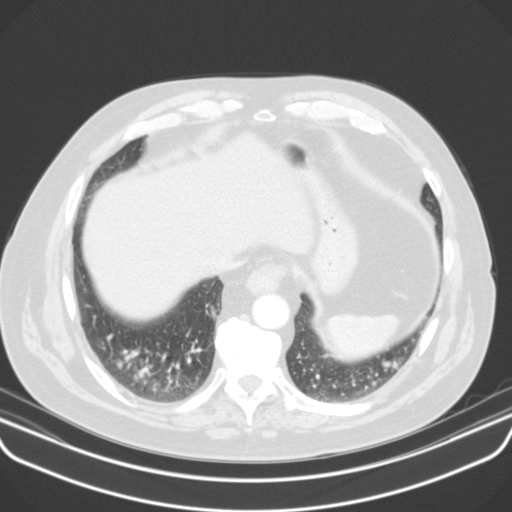
Slice 40/107 of a chest CT, counting up from the lowest; image width 380 mm, slice thickness 3.00 mm. Pulmonary nodule at left=383, top=361, right=398, bottom=368 (box = the union of the readers' outlines on this slice), outlined by two of the four readers; longest diameter on this slice 8.0 mm on average over the two outlines (5.0–11.0 mm). The readers' prevailing ratings and who disagreed, for the whole nodule: texture split among the readers: 4/5 (one), 5/5 (solid) (one); margin 4/5, both readers agreeing; sphericity split among the readers: 2/5 (one), 3/5 (ovoid) (one); calcification absent from both readers; internal structure soft tissue, both readers agreeing; subtlety split among the readers: 4/5 (one), 5/5 (one); malignancy likelihood 2/5 from both readers. Scale key (1–5): texture non-solid→solid, margin indistinct→circumscribed, sphericity linear→round, subtlety extremely subtle→obvious, malignancy likelihood highly unlikely→highly suspicious of cancer. Box edges are in pixels from the top-left corner of the image.
Scan settings: 130 kVp, B31s reconstruction kernel.